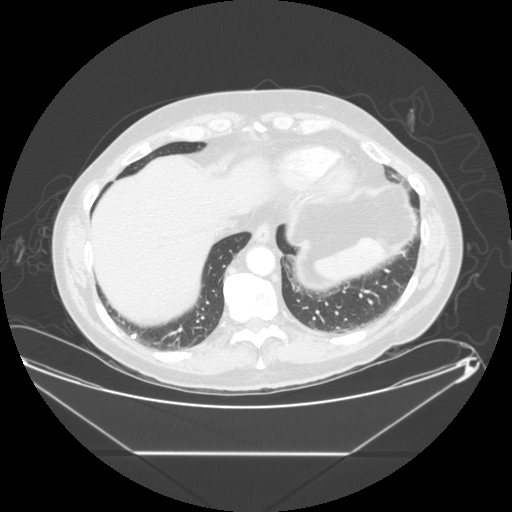
One axial slice (68 of 265, counting up from the lowest) of a chest CT acquired at 120 kVp with the STANDARD kernel; the image is 452 mm wide and the slice is 1.25 mm thick.
Pulmonary nodule, outlined by all four readers. Box on this slice left=130, top=334, right=137, bottom=339, the union of the readers' outlines on this slice; longest diameter on this slice 5.8 mm on average over the four outlines (5.1–6.7 mm). Ratings, by the readers' most common answer with dissent counted, for the whole nodule: texture 5/5 (solid), all four readers agreeing; margin 5/5 (circumscribed) from all four readers; sphericity 3/5 (ovoid) by two of four readers; the rest gave 4/5 (one), 5/5 (round) (one); calcification solid calcification by three of four readers, absent (one); internal structure soft tissue from all four readers; subtlety 5/5 by two of four readers; the rest gave 3/5 (one), 4/5 (one); most readers (three of four) put malignancy likelihood at 1/5, others 2/5 (one). Scale key (1–5): texture non-solid→solid, margin indistinct→circumscribed, sphericity linear→round, subtlety extremely subtle→obvious, malignancy likelihood highly unlikely→highly suspicious of cancer. Box edges are in pixels from the top-left corner of the image.